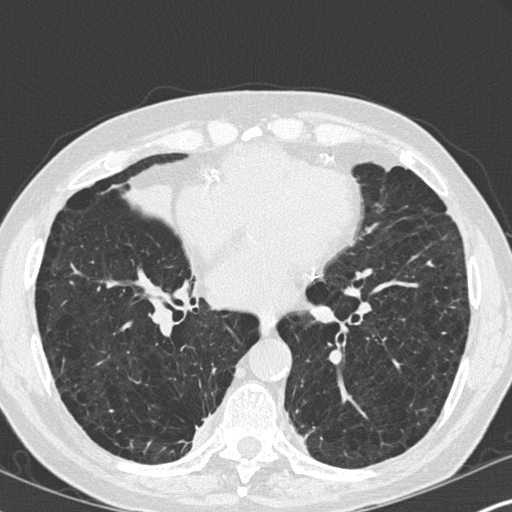
Axial chest CT slice 144 of 347 (counted from the lowest slice); 1.00 mm thick, image width 320 mm. The readers outlined no nodule of 3 mm or more on this slice.
Scan settings: 120 kVp, B45f reconstruction kernel.